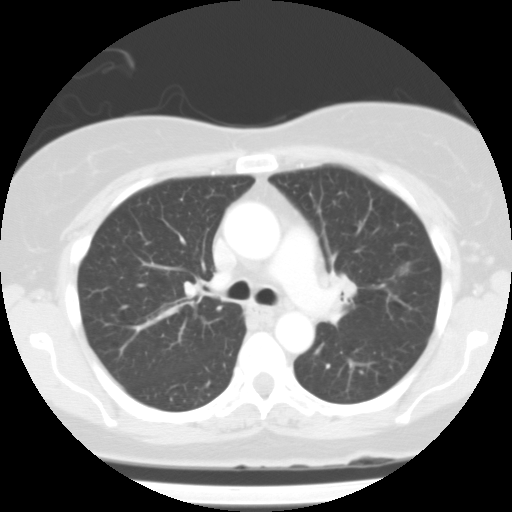
Axial chest CT slice 65 of 98 (counted from the lowest slice); tube voltage 135 kVp, convolution kernel FC01; slices 3.00 mm thick, image width 326 mm.
Pulmonary nodule outlined by all four readers, two of them on this slice; box left=397, top=261, right=409, bottom=276 (the union of the readers' outlines on this slice); median longest diameter on this slice 9.0 mm (readers' outlines 7.1–11.0 mm). Median ratings and the readers' spread, for the whole nodule: texture 5/5 (solid) at the median of four readers, spread 4/5 to 5/5 (solid); median margin 4/5 (readers ranged 2/5 to 5/5 (circumscribed)); sphericity 5/5 (round), all four readers agreeing; calcification absent from all four readers; internal structure soft tissue from all four readers; subtlety 5/5 at the median of four readers, spread 4–5; malignancy likelihood 3.5/5 at the median of four readers, spread 3–5. Scale key (1–5): texture non-solid→solid, margin indistinct→circumscribed, sphericity linear→round, subtlety extremely subtle→obvious, malignancy likelihood highly unlikely→highly suspicious of cancer. Box edges are in pixels from the top-left corner of the image.